Axial chest CT slice 247 of 458 (counted from the lowest slice); tube voltage 120 kVp, convolution kernel STANDARD; slices 1.25 mm thick, image width 300 mm.
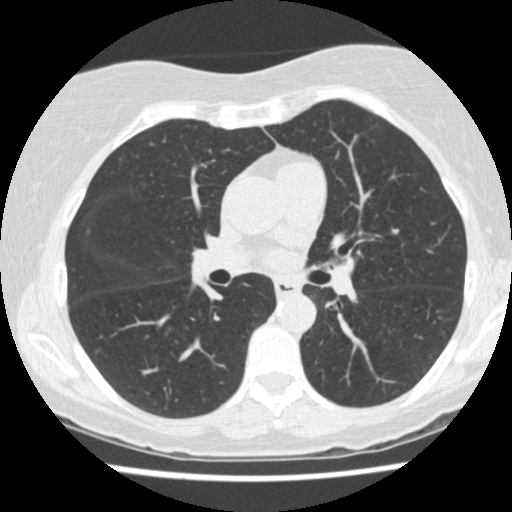
Pulmonary nodule at left=85, top=228, right=90, bottom=235 (box = that reader's outline on this slice), outlined by one of the four readers; longest diameter on this slice 4.3 mm. That reader's ratings, for the whole nodule: texture 1/5 (non-solid); margin 2/5; sphericity 4/5; calcification absent; internal structure soft tissue; subtlety 2/5; malignancy likelihood 2/5. Scale key (1–5): texture non-solid→solid, margin indistinct→circumscribed, sphericity linear→round, subtlety extremely subtle→obvious, malignancy likelihood highly unlikely→highly suspicious of cancer. Box edges are in pixels from the top-left corner of the image.